Chest CT, axial plane, 120 kVp, kernel STANDARD. Slice 67/141 from the bottom of the scan; thickness 2.50 mm; image width 360 mm.
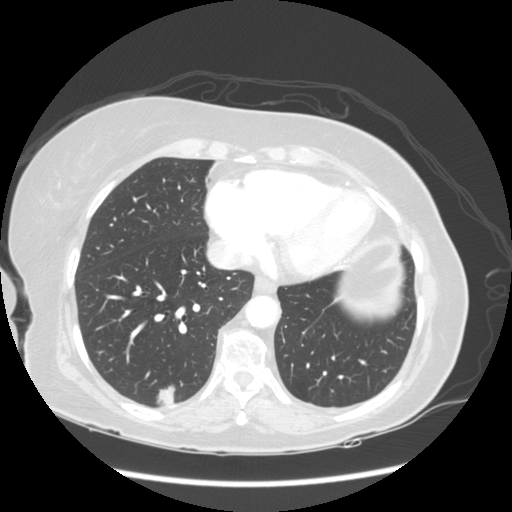
Pulmonary nodule, outlined by all four readers. Box on this slice left=155, top=384, right=176, bottom=407, the union of the readers' outlines on this slice; longest diameter on this slice 18.0 mm on average over the four outlines (16.6–20.4 mm). The readers' prevailing ratings and who disagreed, for the whole nodule: texture 5/5 (solid) from all four readers; margin 3/5 by two of four readers; the rest gave 2/5 (one), 4/5 (one); sphericity 4/5 by two of four readers; the rest gave 3/5 (ovoid) (one), 5/5 (round) (one); calcification absent from all four readers; internal structure soft tissue from all four readers; subtlety 5/5 from all four readers; malignancy likelihood 5/5 from all four readers. Scale key (1–5): texture non-solid→solid, margin indistinct→circumscribed, sphericity linear→round, subtlety extremely subtle→obvious, malignancy likelihood highly unlikely→highly suspicious of cancer. Box edges are in pixels from the top-left corner of the image.